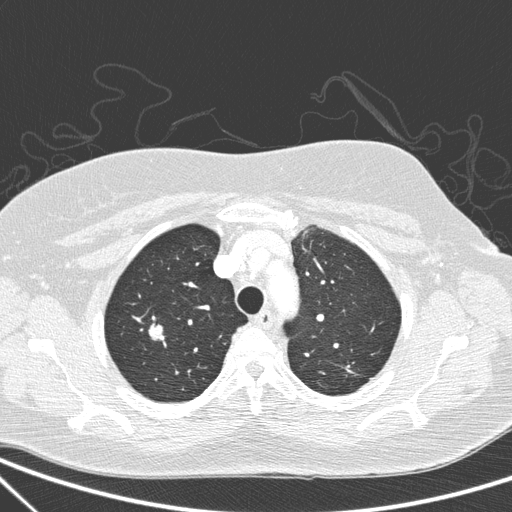
Axial chest CT slice 224 of 266 (counted from the lowest slice); tube voltage 120 kVp, convolution kernel D; slices 1.00 mm thick, image width 342 mm.
Pulmonary nodule, outlined by all four readers. Box on this slice left=148, top=323, right=164, bottom=343, the union of the readers' outlines on this slice; longest diameter on this slice 12.3–13.5 mm across the four outlines. Ratings across the readers, for the whole nodule: texture 5/5 (solid), all four readers agreeing; margin from 2/5 to 5/5 (circumscribed) across the four readers; sphericity from 3/5 (ovoid) to 5/5 (round) across the four readers; calcification absent from all four readers; internal structure soft tissue, all four readers agreeing; subtlety 5/5, all four readers agreeing; malignancy likelihood rated between 2 and 5 out of 5 by the four readers. Scale key (1–5): texture non-solid→solid, margin indistinct→circumscribed, sphericity linear→round, subtlety extremely subtle→obvious, malignancy likelihood highly unlikely→highly suspicious of cancer. Box edges are in pixels from the top-left corner of the image.